One axial slice (154 of 240, counting up from the lowest) of a chest CT acquired at 120 kVp with the BONE kernel; the image is 290 mm wide and the slice is 1.25 mm thick.
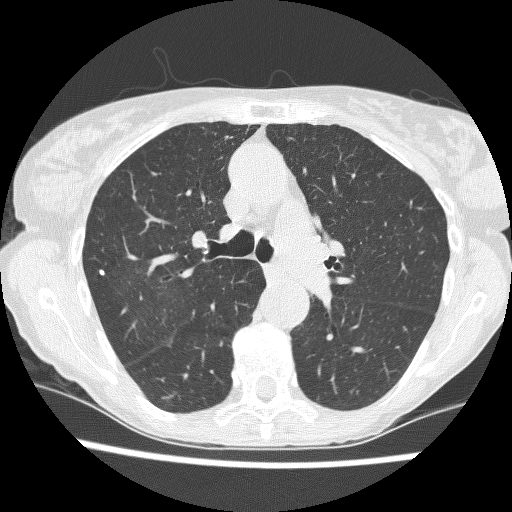
Pulmonary nodule at left=99, top=269, right=105, bottom=276 (box = that reader's outline on this slice), outlined by one of the four readers; longest diameter on this slice 4.6 mm. Ratings by that reader, for the whole nodule: texture 5/5 (solid); margin 5/5 (circumscribed); sphericity 4/5; calcification solid calcification; internal structure soft tissue; subtlety 4/5; malignancy likelihood 1/5. Scale key (1–5): texture non-solid→solid, margin indistinct→circumscribed, sphericity linear→round, subtlety extremely subtle→obvious, malignancy likelihood highly unlikely→highly suspicious of cancer. Box edges are in pixels from the top-left corner of the image.